Axial slice 154 of 245 of a chest CT (slice 1 is the lowest), reconstructed with the STANDARD kernel at 120 kVp; 1.25 mm slice thickness and 374 mm image width.
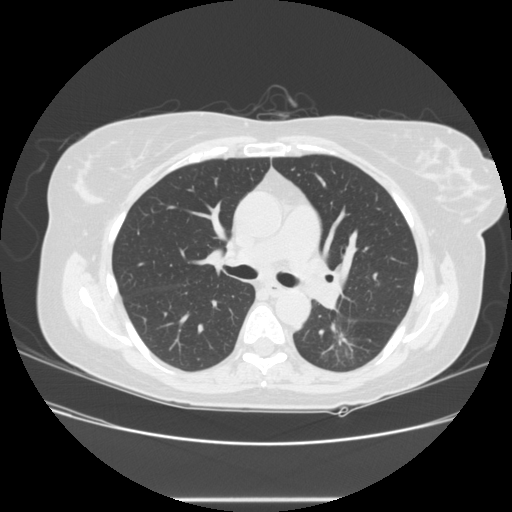
Pulmonary nodule, outlined by all four readers, three of them on this slice. Box on this slice left=329, top=322, right=359, bottom=351, the union of the readers' outlines on this slice; longest diameter on this slice 13.9 mm on average over the three outlines (4.6–27.9 mm). The readers' prevailing ratings and who disagreed, for the whole nodule: texture 5/5 (solid) from all four readers; margin 4/5 by two of four readers; the rest gave 1/5 (indistinct) (one), 3/5 (one); sphericity 2/5 by two of four readers; the rest gave 3/5 (ovoid) (one), 4/5 (one); calcification absent from all four readers; internal structure soft tissue from all four readers; subtlety 5/5 from all four readers; most readers (three of four) put malignancy likelihood at 5/5, others 4/5 (one). Scale key (1–5): texture non-solid→solid, margin indistinct→circumscribed, sphericity linear→round, subtlety extremely subtle→obvious, malignancy likelihood highly unlikely→highly suspicious of cancer. Box edges are in pixels from the top-left corner of the image.